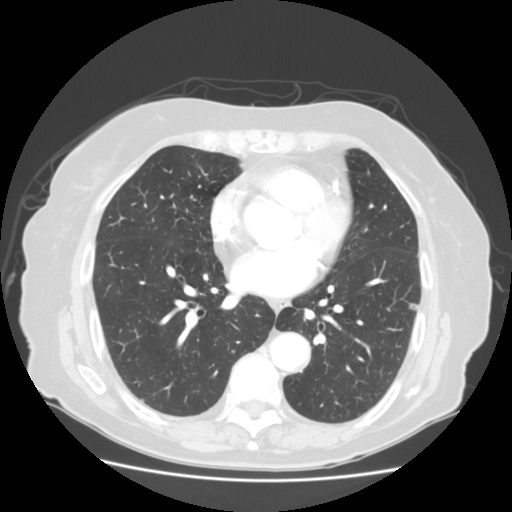
Axial chest CT slice 51 of 119 (counted from the lowest slice); tube voltage 120 kVp, convolution kernel STANDARD; slices 2.50 mm thick, image width 360 mm.
Pulmonary nodule outlined by two of the four readers; box left=408, top=303, right=418, bottom=310 (the union of the readers' outlines on this slice); longest diameter on this slice 7.0–7.6 mm across the two outlines. Ratings across the readers, for the whole nodule: texture from 2/5 to 5/5 (solid) across the two readers; margin from 2/5 to 4/5 across the two readers; sphericity from 3/5 (ovoid) to 4/5 across the two readers; calcification absent from both readers; internal structure soft tissue from both readers; subtlety from 3/5 to 4/5 across the two readers; malignancy likelihood 2–3/5 (the readers disagree). Scale key (1–5): texture non-solid→solid, margin indistinct→circumscribed, sphericity linear→round, subtlety extremely subtle→obvious, malignancy likelihood highly unlikely→highly suspicious of cancer. Box edges are in pixels from the top-left corner of the image.